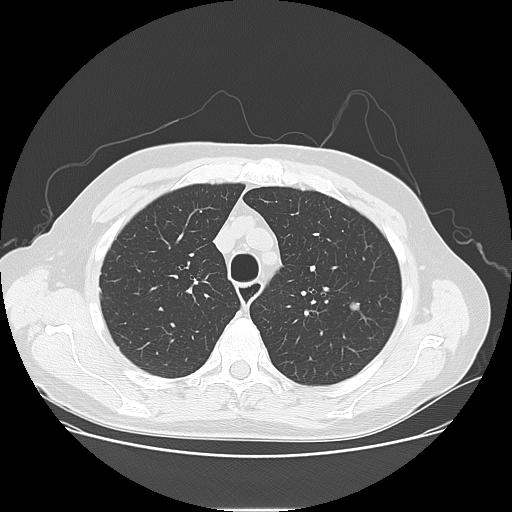
Axial chest CT slice 106 of 141 (counted from the lowest slice); 2.50 mm thick, image width 390 mm. Pulmonary nodule, outlined by all four readers. Box on this slice left=349, top=302, right=361, bottom=312, the union of the readers' outlines on this slice; longest diameter on this slice 8.2–9.9 mm across the four outlines. Ratings across the readers, for the whole nodule: texture 5/5 (solid), all four readers agreeing; margin from 4/5 to 5/5 (circumscribed) across the four readers; sphericity from 3/5 (ovoid) to 4/5 across the four readers; calcification: absent (three), non-central calcification (one); internal structure soft tissue, all four readers agreeing; subtlety 4–5/5 (the readers disagree); malignancy likelihood from 3/5 to 5/5 across the four readers. Scale key (1–5): texture non-solid→solid, margin indistinct→circumscribed, sphericity linear→round, subtlety extremely subtle→obvious, malignancy likelihood highly unlikely→highly suspicious of cancer. Box edges are in pixels from the top-left corner of the image.
Acquired at 120 kVp and reconstructed with the LUNG kernel.